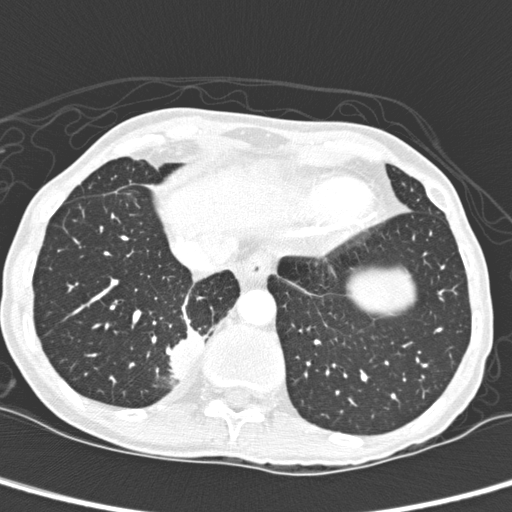
One axial slice (58 of 280, counting up from the lowest) of a chest CT acquired at 120 kVp with the D kernel; the image is 289 mm wide and the slice is 1.00 mm thick.
Pulmonary nodule outlined by two of the four readers; box left=170, top=327, right=206, bottom=382 (the union of the readers' outlines on this slice); longest diameter on this slice 31.3 mm on average over the two outlines (30.9–31.7 mm). The readers' prevailing ratings and who disagreed, for the whole nodule: texture 5/5 (solid), both readers agreeing; margin 4/5, both readers agreeing; sphericity 3/5 (ovoid) from both readers; calcification absent from both readers; internal structure soft tissue from both readers; subtlety 5/5, both readers agreeing; malignancy likelihood split among the readers: 2/5 (one), 3/5 (one). Scale key (1–5): texture non-solid→solid, margin indistinct→circumscribed, sphericity linear→round, subtlety extremely subtle→obvious, malignancy likelihood highly unlikely→highly suspicious of cancer. Box edges are in pixels from the top-left corner of the image.